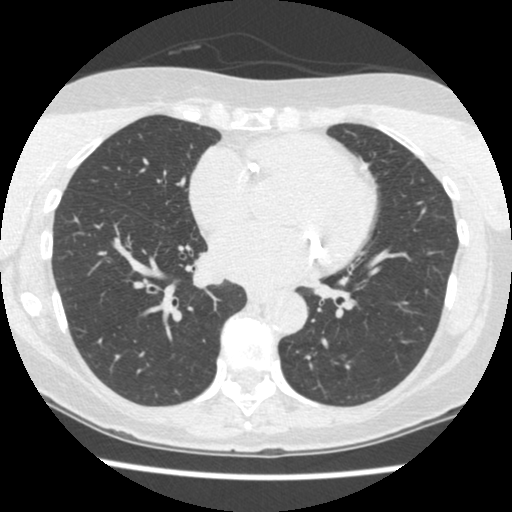
One axial slice (204 of 461, counting up from the lowest) of a chest CT acquired at 120 kVp with the STANDARD kernel; the image is 300 mm wide and the slice is 1.25 mm thick.
The readers outlined no nodule of 3 mm or more on this slice.